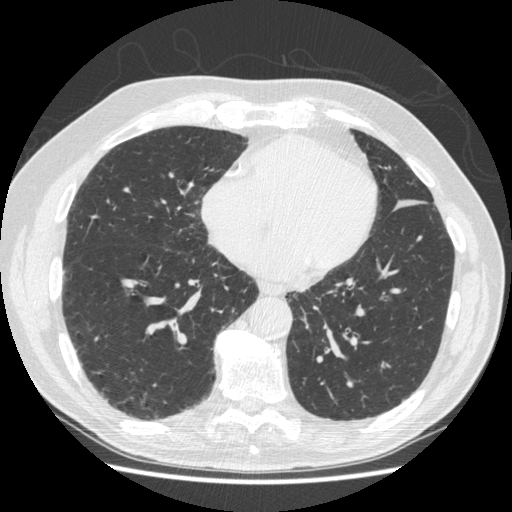
Axial chest CT slice 188 of 497 (counted from the lowest slice); tube voltage 120 kVp, convolution kernel STANDARD; slices 1.25 mm thick, image width 360 mm.
No nodule 3 mm or larger was outlined here by any reader.